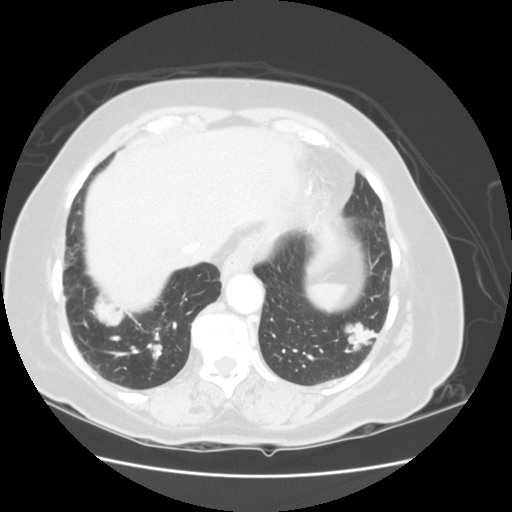
One axial slice (28 of 114, counting up from the lowest) of a chest CT acquired at 120 kVp with the STANDARD kernel; the image is 360 mm wide and the slice is 2.50 mm thick.
Two pulmonary nodules are outlined on this slice; from the image's left to its right: (1) Pulmonary nodule outlined by three of the four readers; box left=92, top=294, right=126, bottom=327 (the union of the readers' outlines on this slice); longest diameter on this slice 25.5 mm on average over the three outlines (24.8–26.4 mm). The readers' prevailing ratings and who disagreed, for the whole nodule: texture 5/5 (solid), all three readers agreeing; most readers (two of three) put margin at 4/5, others 5/5 (circumscribed) (one); most readers (two of three) put sphericity at 3/5 (ovoid), others 4/5 (one); calcification absent from all three readers; internal structure soft tissue from all three readers; subtlety 5/5 from all three readers; malignancy likelihood 5/5 by two of three readers; the rest gave 3/5 (one). (2) Pulmonary nodule at left=344, top=321, right=379, bottom=350 (box = the union of the readers' outlines on this slice), outlined by two of the four readers; longest diameter on this slice 24.0 mm on average over the two outlines (22.1–26.0 mm). Ratings, by the readers' most common answer with dissent counted, for the whole nodule: texture 5/5 (solid) from both readers; margin 4/5, both readers agreeing; sphericity 3/5 (ovoid) from both readers; calcification absent from both readers; internal structure soft tissue from both readers; subtlety 5/5, both readers agreeing; malignancy likelihood 5/5, both readers agreeing. Scale key (1–5): texture non-solid→solid, margin indistinct→circumscribed, sphericity linear→round, subtlety extremely subtle→obvious, malignancy likelihood highly unlikely→highly suspicious of cancer. Box edges are in pixels from the top-left corner of the image.